Axial chest CT slice 92 of 127 (counted from the lowest slice); tube voltage 140 kVp, convolution kernel BONE; slices 2.50 mm thick, image width 300 mm.
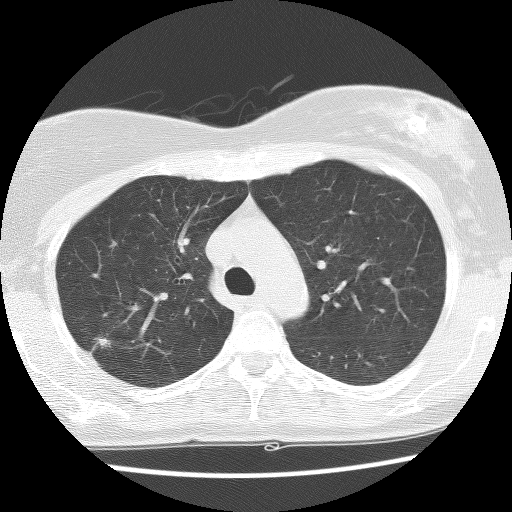
Pulmonary nodule, outlined by two of the four readers. Box on this slice left=91, top=335, right=116, bottom=351, the union of the readers' outlines on this slice; longest diameter on this slice 12.9 mm on average over the two outlines (11.6–14.2 mm). Ratings, by the readers' most common answer with dissent counted, for the whole nodule: texture 3/5 (part-solid) from both readers; margin 1/5 (indistinct) from both readers; sphericity 2/5, both readers agreeing; calcification absent from both readers; internal structure soft tissue from both readers; subtlety 4/5, both readers agreeing; malignancy likelihood 3/5, both readers agreeing. Scale key (1–5): texture non-solid→solid, margin indistinct→circumscribed, sphericity linear→round, subtlety extremely subtle→obvious, malignancy likelihood highly unlikely→highly suspicious of cancer. Box edges are in pixels from the top-left corner of the image.